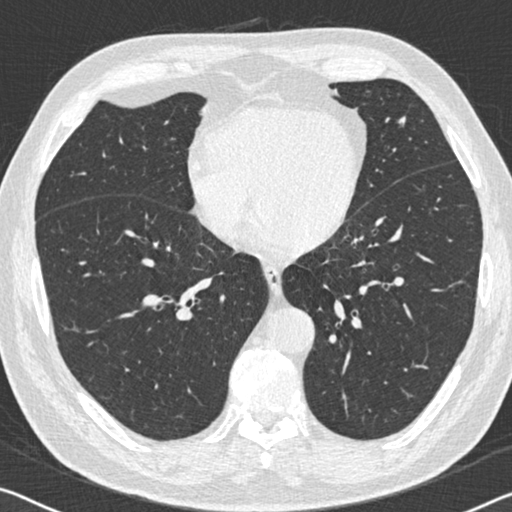
One axial slice (239 of 536, counting up from the lowest) of a chest CT acquired at 120 kVp with the B30f kernel; the image is 336 mm wide and the slice is 0.75 mm thick.
Pulmonary nodule, outlined by one of the four readers. Box on this slice left=399, top=117, right=405, bottom=126, that reader's outline on this slice; longest diameter on this slice 6.1 mm. That reader's ratings, for the whole nodule: texture 5/5 (solid); margin 4/5; sphericity 3/5 (ovoid); calcification absent; internal structure soft tissue; subtlety 4/5; malignancy likelihood 2/5. Scale key (1–5): texture non-solid→solid, margin indistinct→circumscribed, sphericity linear→round, subtlety extremely subtle→obvious, malignancy likelihood highly unlikely→highly suspicious of cancer. Box edges are in pixels from the top-left corner of the image.